Axial chest CT slice 36 of 119 (counted from the lowest slice); tube voltage 130 kVp, convolution kernel B31s; slices 3.00 mm thick, image width 333 mm.
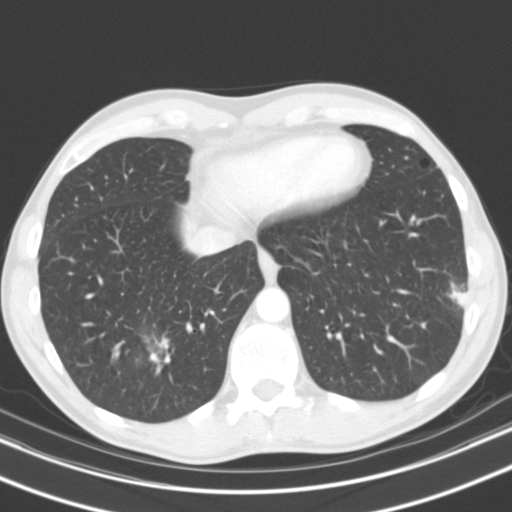
Two pulmonary nodules are outlined on this slice; from the image's left to its right: (1) Pulmonary nodule, outlined by all four readers, two of them on this slice. Box on this slice left=139, top=321, right=170, bottom=355, the union of the readers' outlines on this slice; longest diameter on this slice 21.2 mm on average over the two outlines (18.8–23.7 mm). Ratings, by the readers' most common answer with dissent counted, for the whole nodule: most readers (three of four) put texture at 5/5 (solid), others 4/5 (one); margin 4/5 by two of four readers; the rest gave 2/5 (one), 3/5 (one); sphericity 5/5 (round), all four readers agreeing; calcification absent from all four readers; internal structure soft tissue, all four readers agreeing; subtlety 5/5, all four readers agreeing; malignancy likelihood 5/5 by two of four readers; the rest gave 2/5 (one), 4/5 (one). (2) Pulmonary nodule at left=446, top=281, right=468, bottom=310 (box = the union of the readers' outlines on this slice), outlined by all four readers; longest diameter on this slice 11.1–19.8 mm across the four outlines. The readers' ratings, as ranges where they differ, for the whole nodule: texture from 4/5 to 5/5 (solid) across the four readers; margin from 2/5 to 4/5 across the four readers; sphericity from 3/5 (ovoid) to 5/5 (round) across the four readers; calcification absent, all four readers agreeing; internal structure soft tissue, all four readers agreeing; subtlety 4–5/5 (the readers disagree); malignancy likelihood from 2/5 to 5/5 across the four readers. Scale key (1–5): texture non-solid→solid, margin indistinct→circumscribed, sphericity linear→round, subtlety extremely subtle→obvious, malignancy likelihood highly unlikely→highly suspicious of cancer. Box edges are in pixels from the top-left corner of the image.